One axial slice (291 of 411, counting up from the lowest) of a chest CT acquired at 120 kVp with the D kernel; the image is 335 mm wide and the slice is 2.00 mm thick.
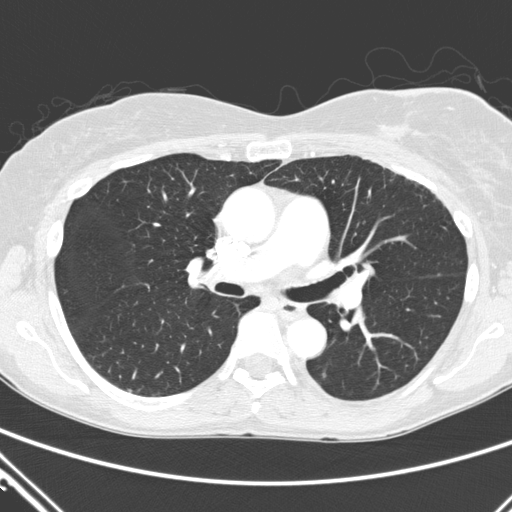
Pulmonary nodule, outlined by one of the four readers. Box on this slice left=322, top=372, right=327, bottom=379, that reader's outline on this slice; longest diameter on this slice 5.0 mm. Ratings by that reader, for the whole nodule: texture 5/5 (solid); margin 5/5 (circumscribed); sphericity 5/5 (round); calcification absent; internal structure soft tissue; subtlety 3/5; malignancy likelihood 3/5. Scale key (1–5): texture non-solid→solid, margin indistinct→circumscribed, sphericity linear→round, subtlety extremely subtle→obvious, malignancy likelihood highly unlikely→highly suspicious of cancer. Box edges are in pixels from the top-left corner of the image.